One axial slice (60 of 193, counting up from the lowest) of a chest CT acquired at 120 kVp with the B30f kernel; the image is 280 mm wide and the slice is 2.00 mm thick.
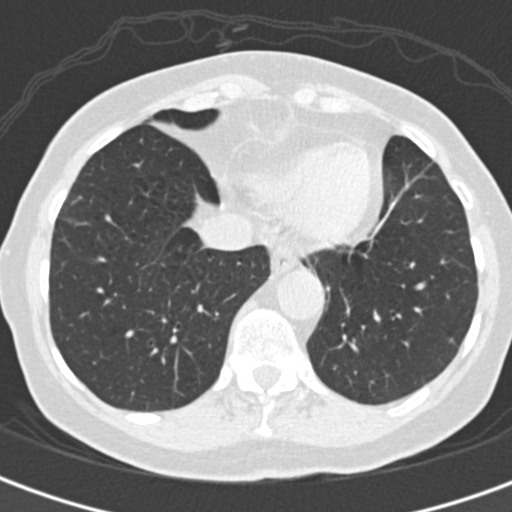
Pulmonary nodule, outlined by all four readers. Box on this slice left=447, top=336, right=454, bottom=343, the union of the readers' outlines on this slice; median longest diameter on this slice 2.2 mm (readers' outlines 1.5–4.7 mm). Median ratings and the readers' spread, for the whole nodule: texture 5/5 (solid) at the median of four readers, spread 3/5 (part-solid) to 5/5 (solid); median margin 4.5/5 (readers ranged 4/5 to 5/5 (circumscribed)); sphericity 3.5/5 at the median of four readers, spread 3/5 (ovoid) to 5/5 (round); calcification absent from all four readers; internal structure soft tissue, all four readers agreeing; subtlety 3/5 at the median of four readers, spread 2–4; malignancy likelihood 3/5 at the median of four readers, spread 2–4. Scale key (1–5): texture non-solid→solid, margin indistinct→circumscribed, sphericity linear→round, subtlety extremely subtle→obvious, malignancy likelihood highly unlikely→highly suspicious of cancer. Box edges are in pixels from the top-left corner of the image.